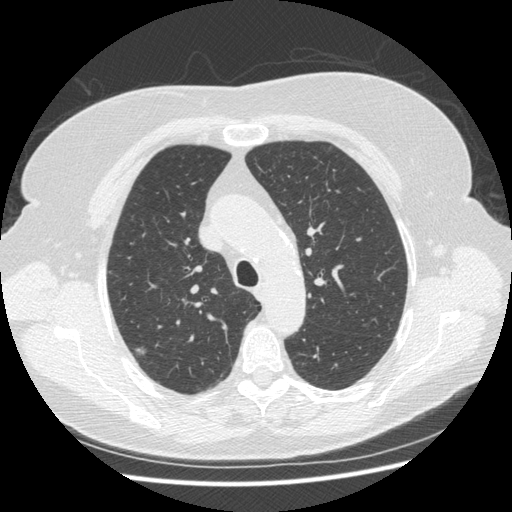
Axial slice 307 of 413 of a chest CT (slice 1 is the lowest), reconstructed with the STANDARD kernel at 120 kVp; 1.25 mm slice thickness and 360 mm image width.
Pulmonary nodule at left=135, top=347, right=147, bottom=356 (box = the union of the readers' outlines on this slice), outlined by three of the four readers; median longest diameter on this slice 8.0 mm (readers' outlines 7.6–9.1 mm). Ratings, median across the readers with their spread, for the whole nodule: median texture 3/5 (part-solid) (readers ranged 2/5 to 5/5 (solid)); margin 2/5 at the median of three readers, spread 1/5 (indistinct) to 4/5; median sphericity 4/5 (readers ranged 3/5 (ovoid) to 4/5); calcification absent from all three readers; internal structure soft tissue, all three readers agreeing; subtlety 4/5 at the median of three readers, spread 4–5; malignancy likelihood 4/5, all three readers agreeing. Scale key (1–5): texture non-solid→solid, margin indistinct→circumscribed, sphericity linear→round, subtlety extremely subtle→obvious, malignancy likelihood highly unlikely→highly suspicious of cancer. Box edges are in pixels from the top-left corner of the image.